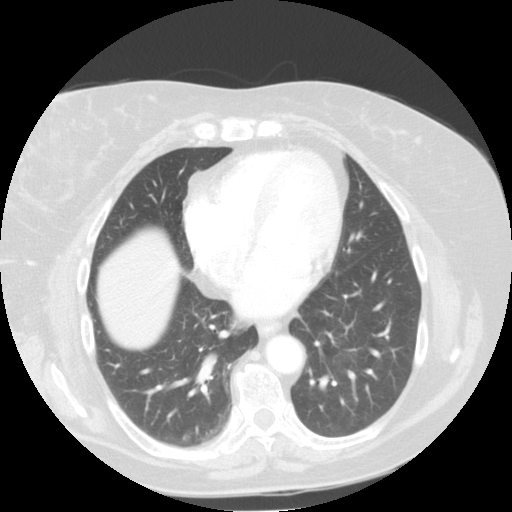
One axial slice (55 of 113, counting up from the lowest) of a chest CT acquired at 120 kVp with the STANDARD kernel; the image is 360 mm wide and the slice is 2.50 mm thick.
Pulmonary nodule at left=180, top=434, right=191, bottom=445 (box = the one reader's outline on this slice), outlined by all four readers, one of them on this slice; longest diameter on this slice 8.6 mm. The readers' ratings, as ranges where they differ, for the whole nodule: texture 5/5 (solid) from all four readers; margin from 4/5 to 5/5 (circumscribed) across the four readers; sphericity from 3/5 (ovoid) to 5/5 (round) across the four readers; calcification absent, all four readers agreeing; internal structure soft tissue, all four readers agreeing; subtlety 5/5, all four readers agreeing; malignancy likelihood rated between 2 and 5 out of 5 by the four readers. Scale key (1–5): texture non-solid→solid, margin indistinct→circumscribed, sphericity linear→round, subtlety extremely subtle→obvious, malignancy likelihood highly unlikely→highly suspicious of cancer. Box edges are in pixels from the top-left corner of the image.